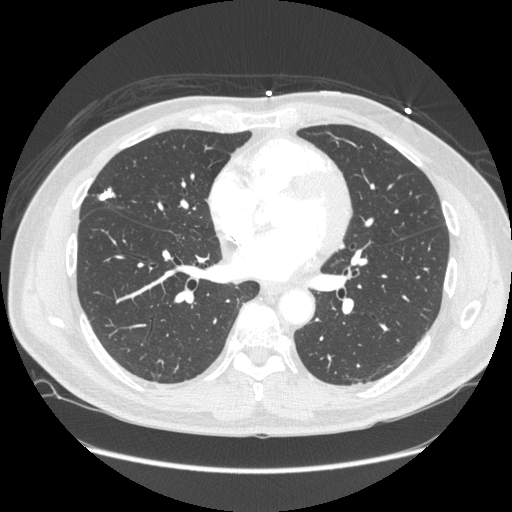
This is axial slice 108 of 261 (slice 1 is the lowest) of a chest CT; the image is 400 mm wide and the slice is 1.25 mm thick. Pulmonary nodule, outlined by all four readers. Box on this slice left=98, top=187, right=116, bottom=201, the union of the readers' outlines on this slice; median longest diameter on this slice 13.3 mm (readers' outlines 12.8–14.8 mm). Median ratings and the readers' spread, for the whole nodule: texture 5/5 (solid), all four readers agreeing; margin 5/5 (circumscribed) at the median of four readers, spread 4/5 to 5/5 (circumscribed); median sphericity 3.5/5 (readers ranged 3/5 (ovoid) to 5/5 (round)); calcification: solid calcification (three), absent (one); internal structure soft tissue, all four readers agreeing; subtlety 5/5, all four readers agreeing; median malignancy likelihood 1/5 (readers ranged 1–4). Scale key (1–5): texture non-solid→solid, margin indistinct→circumscribed, sphericity linear→round, subtlety extremely subtle→obvious, malignancy likelihood highly unlikely→highly suspicious of cancer. Box edges are in pixels from the top-left corner of the image.
Tube voltage 120 kVp; convolution kernel STANDARD.